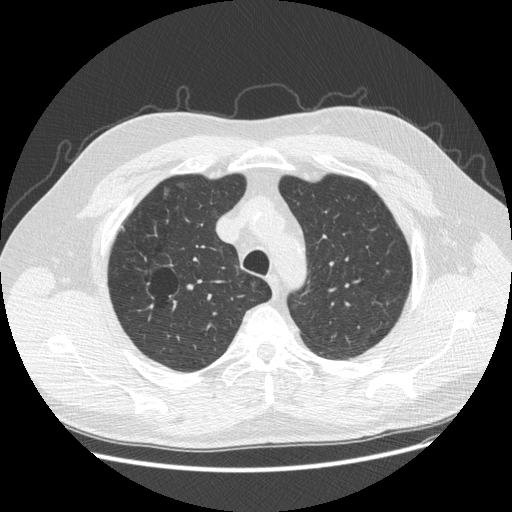
Chest CT, axial plane, 120 kVp, kernel STANDARD. Slice 383/481 from the bottom of the scan; thickness 1.25 mm; image width 380 mm.
Pulmonary nodule outlined by two of the four readers, one of them on this slice; box left=164, top=187, right=169, bottom=196 (the one reader's outline on this slice); longest diameter on this slice 6.8 mm. The readers' ratings, as ranges where they differ, for the whole nodule: texture from 3/5 (part-solid) to 4/5 across the two readers; margin from 2/5 to 4/5 across the two readers; sphericity from 2/5 to 3/5 (ovoid) across the two readers; calcification absent from both readers; internal structure soft tissue, both readers agreeing; subtlety from 1/5 to 3/5 across the two readers; malignancy likelihood 2–4/5 (the readers disagree). Scale key (1–5): texture non-solid→solid, margin indistinct→circumscribed, sphericity linear→round, subtlety extremely subtle→obvious, malignancy likelihood highly unlikely→highly suspicious of cancer. Box edges are in pixels from the top-left corner of the image.